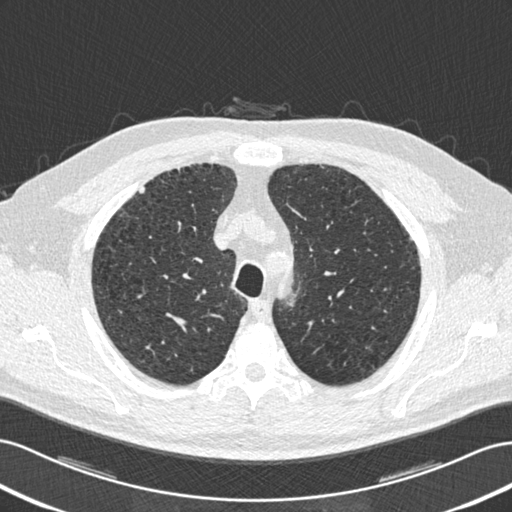
Slice 411/506 of a chest CT, counting up from the lowest; image width 358 mm, slice thickness 0.75 mm. Pulmonary nodule outlined by two of the four readers; box left=138, top=186, right=146, bottom=194 (the union of the readers' outlines on this slice); median longest diameter on this slice 6.3 mm (readers' outlines 6.3 mm). Ratings, median across the readers with their spread, for the whole nodule: texture 5/5 (solid), both readers agreeing; margin 4/5, both readers agreeing; sphericity 3.5/5 at the median of two readers, spread 3/5 (ovoid) to 4/5; calcification absent from both readers; internal structure soft tissue from both readers; subtlety 3/5 at the median of two readers, spread 2–4; malignancy likelihood 2/5 at the median of two readers, spread 1–3. Scale key (1–5): texture non-solid→solid, margin indistinct→circumscribed, sphericity linear→round, subtlety extremely subtle→obvious, malignancy likelihood highly unlikely→highly suspicious of cancer. Box edges are in pixels from the top-left corner of the image.
Acquired at 120 kVp and reconstructed with the B30f kernel.